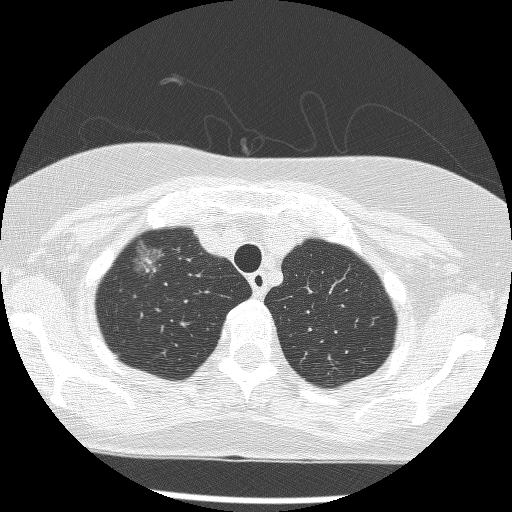
Axial slice 208 of 241 of a chest CT (slice 1 is the lowest), reconstructed with the BONE kernel at 120 kVp; 1.25 mm slice thickness and 300 mm image width.
Pulmonary nodule outlined by all four readers; box left=132, top=239, right=165, bottom=280 (the union of the readers' outlines on this slice); longest diameter on this slice 22.1 mm on average over the four outlines (19.6–24.3 mm). The readers' prevailing ratings and who disagreed, for the whole nodule: texture split among the readers: 1/5 (non-solid) (two), 2/5 (two); margin 2/5 by three of four readers; the rest gave 3/5 (one); sphericity 3/5 (ovoid) by two of four readers; the rest gave 2/5 (one), 4/5 (one); calcification absent from all four readers; internal structure soft tissue from all four readers; subtlety split among the readers: 4/5 (two), 5/5 (two); most readers (three of four) put malignancy likelihood at 5/5, others 3/5 (one). Scale key (1–5): texture non-solid→solid, margin indistinct→circumscribed, sphericity linear→round, subtlety extremely subtle→obvious, malignancy likelihood highly unlikely→highly suspicious of cancer. Box edges are in pixels from the top-left corner of the image.